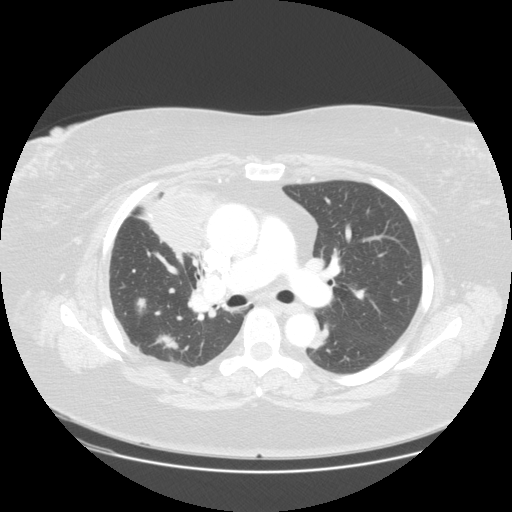
One axial slice (85 of 131, counting up from the lowest) of a chest CT acquired at 120 kVp with the STANDARD kernel; the image is 400 mm wide and the slice is 2.50 mm thick.
Two pulmonary nodules are outlined on this slice; from the image's left to its right: (1) Pulmonary nodule at left=135, top=297, right=147, bottom=314 (box = the union of the readers' outlines on this slice), outlined by all four readers; median longest diameter on this slice 12.2 mm (readers' outlines 10.2–13.1 mm). Ratings, median across the readers with their spread, for the whole nodule: texture 5/5 (solid), all four readers agreeing; margin 4/5 at the median of four readers, spread 3/5 to 5/5 (circumscribed); median sphericity 4/5 (readers ranged 4/5 to 5/5 (round)); calcification absent, all four readers agreeing; internal structure soft tissue from all four readers; subtlety 5/5 from all four readers; median malignancy likelihood 4.5/5 (readers ranged 3–5). (2) Pulmonary nodule outlined by all four readers; box left=155, top=332, right=178, bottom=350 (the union of the readers' outlines on this slice); longest diameter on this slice 18.5 mm on average over the four outlines (16.4–20.0 mm). The readers' prevailing ratings and who disagreed, for the whole nodule: most readers (three of four) put texture at 5/5 (solid), others 4/5 (one); most readers (three of four) put margin at 4/5, others 3/5 (one); sphericity 2/5 by three of four readers; the rest gave 5/5 (round) (one); calcification absent from all four readers; internal structure soft tissue from all four readers; most readers (three of four) put subtlety at 5/5, others 4/5 (one); malignancy likelihood split among the readers: 4/5 (two), 5/5 (two). Scale key (1–5): texture non-solid→solid, margin indistinct→circumscribed, sphericity linear→round, subtlety extremely subtle→obvious, malignancy likelihood highly unlikely→highly suspicious of cancer. Box edges are in pixels from the top-left corner of the image.